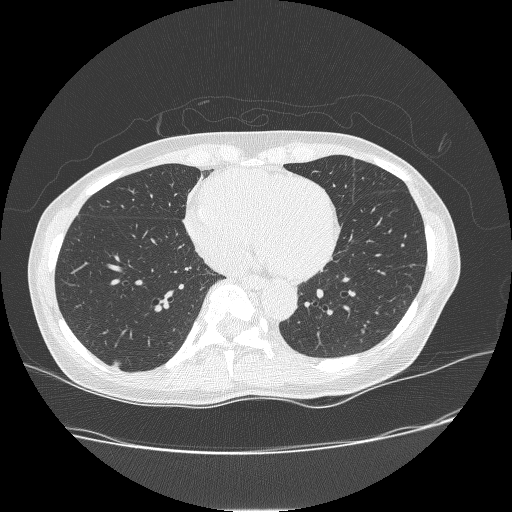
Slice 100/238 of a chest CT, counting up from the lowest; image width 360 mm, slice thickness 1.25 mm. Pulmonary nodule, outlined by one of the four readers. Box on this slice left=113, top=360, right=121, bottom=369, that reader's outline on this slice; longest diameter on this slice 6.9 mm. Ratings by that reader, for the whole nodule: texture 3/5 (part-solid); margin 4/5; sphericity 3/5 (ovoid); calcification absent; internal structure soft tissue; subtlety 5/5; malignancy likelihood 3/5. Scale key (1–5): texture non-solid→solid, margin indistinct→circumscribed, sphericity linear→round, subtlety extremely subtle→obvious, malignancy likelihood highly unlikely→highly suspicious of cancer. Box edges are in pixels from the top-left corner of the image.
Tube voltage 120 kVp; convolution kernel BONE.